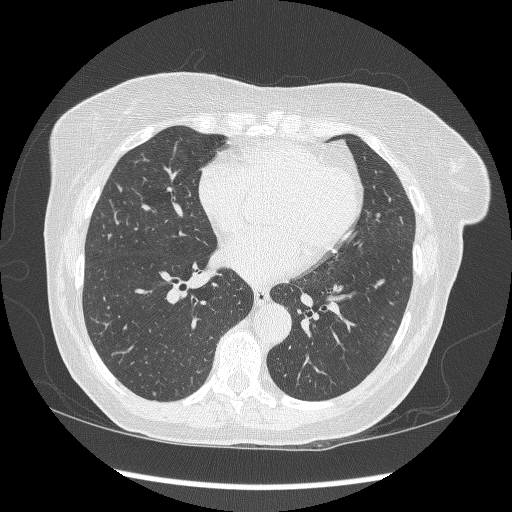
This is axial slice 135 of 268 (slice 1 is the lowest) of a chest CT; the image is 360 mm wide and the slice is 1.25 mm thick. Pulmonary nodule, outlined by one of the four readers. Box on this slice left=117, top=185, right=123, bottom=193, that reader's outline on this slice; longest diameter on this slice 6.6 mm. That reader's ratings, for the whole nodule: texture 5/5 (solid); margin 4/5; sphericity 4/5; calcification absent; internal structure soft tissue; subtlety 2/5; malignancy likelihood 3/5. Scale key (1–5): texture non-solid→solid, margin indistinct→circumscribed, sphericity linear→round, subtlety extremely subtle→obvious, malignancy likelihood highly unlikely→highly suspicious of cancer. Box edges are in pixels from the top-left corner of the image.
Scan settings: 120 kVp, BONE reconstruction kernel.